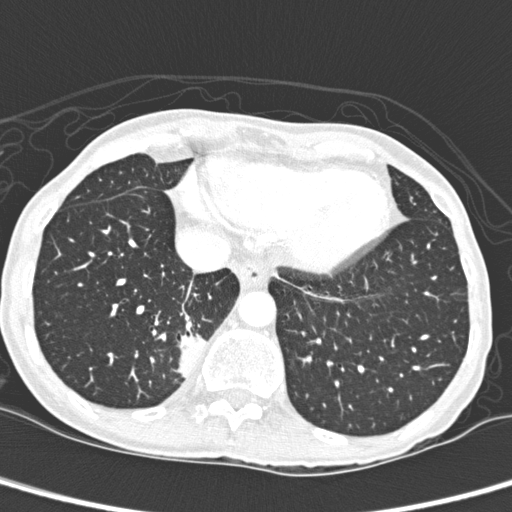
One axial slice (64 of 280, counting up from the lowest) of a chest CT acquired at 120 kVp with the D kernel; the image is 289 mm wide and the slice is 1.00 mm thick.
Pulmonary nodule at left=179, top=334, right=206, bottom=379 (box = the union of the readers' outlines on this slice), outlined by two of the four readers; longest diameter on this slice 25.9 mm on average over the two outlines (24.6–27.2 mm). The readers' prevailing ratings and who disagreed, for the whole nodule: texture 5/5 (solid), both readers agreeing; margin 4/5 from both readers; sphericity 3/5 (ovoid), both readers agreeing; calcification absent, both readers agreeing; internal structure soft tissue from both readers; subtlety 5/5 from both readers; malignancy likelihood split among the readers: 2/5 (one), 3/5 (one). Scale key (1–5): texture non-solid→solid, margin indistinct→circumscribed, sphericity linear→round, subtlety extremely subtle→obvious, malignancy likelihood highly unlikely→highly suspicious of cancer. Box edges are in pixels from the top-left corner of the image.